Chest CT, axial plane, 120 kVp, kernel STANDARD. Slice 76/141 from the bottom of the scan; thickness 2.50 mm; image width 360 mm.
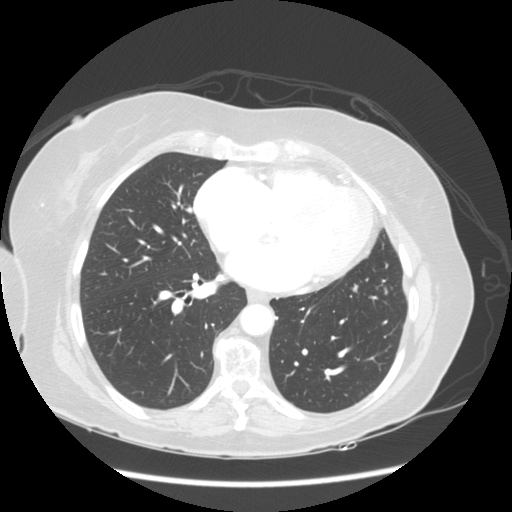
Two pulmonary nodules on this slice, listed from the image's left to its right. (1) Pulmonary nodule at left=351, top=283, right=359, bottom=294 (box = the union of the readers' outlines on this slice), outlined by three of the four readers; median longest diameter on this slice 7.6 mm (readers' outlines 6.7–8.0 mm). Median ratings and the readers' spread, for the whole nodule: median texture 5/5 (solid) (readers ranged 4/5 to 5/5 (solid)); margin 3/5 at the median of three readers, spread 2/5 to 4/5; sphericity 4/5 at the median of three readers, spread 3/5 (ovoid) to 4/5; calcification absent from all three readers; internal structure soft tissue from all three readers; median subtlety 4/5 (readers ranged 2–5); median malignancy likelihood 3/5 (readers ranged 2–4). (2) Pulmonary nodule, outlined by all four readers, two of them on this slice. Box on this slice left=383, top=285, right=389, bottom=295, the union of the readers' outlines on this slice; longest diameter on this slice 5.9 mm on average over the two outlines (4.4–7.3 mm). Ratings, by the readers' most common answer with dissent counted, for the whole nodule: most readers (three of four) put texture at 5/5 (solid), others 4/5 (one); margin 4/5 by two of four readers; the rest gave 2/5 (one), 3/5 (one); sphericity 4/5 by three of four readers; the rest gave 3/5 (ovoid) (one); calcification absent from all four readers; internal structure soft tissue, all four readers agreeing; most readers (three of four) put subtlety at 4/5, others 5/5 (one); malignancy likelihood 3/5 by three of four readers; the rest gave 4/5 (one). Scale key (1–5): texture non-solid→solid, margin indistinct→circumscribed, sphericity linear→round, subtlety extremely subtle→obvious, malignancy likelihood highly unlikely→highly suspicious of cancer. Box edges are in pixels from the top-left corner of the image.